Axial slice 194 of 312 of a chest CT (slice 1 is the lowest), reconstructed with the B45f kernel at 120 kVp; 1.00 mm slice thickness and 340 mm image width.
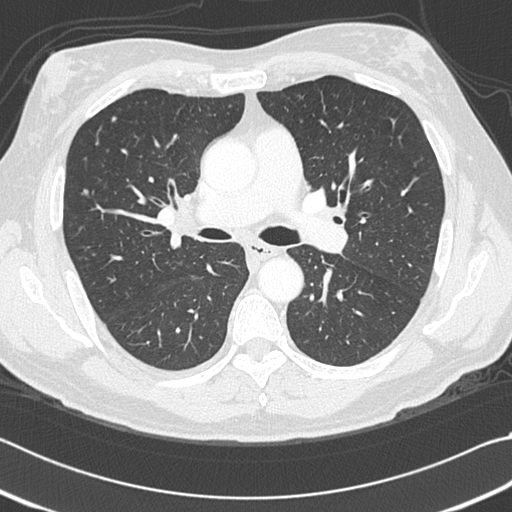
Two pulmonary nodules on this slice, listed from the image's left to its right. (1) Pulmonary nodule outlined by three of the four readers; box left=82, top=189, right=89, bottom=195 (the union of the readers' outlines on this slice); median longest diameter on this slice 4.8 mm (readers' outlines 4.8–5.4 mm). Ratings, median across the readers with their spread, for the whole nodule: texture 5/5 (solid) from all three readers; median margin 4/5 (readers ranged 4/5 to 5/5 (circumscribed)); sphericity 4/5 at the median of three readers, spread 3/5 (ovoid) to 4/5; calcification absent from all three readers; internal structure soft tissue, all three readers agreeing; median subtlety 3/5 (readers ranged 2–3); malignancy likelihood 3/5 at the median of three readers, spread 2–3. (2) Pulmonary nodule at left=111, top=115, right=117, bottom=123 (box = the union of the readers' outlines on this slice), outlined by all four readers; median longest diameter on this slice 4.7 mm (readers' outlines 3.9–5.9 mm). Median ratings and the readers' spread, for the whole nodule: texture 5/5 (solid), all four readers agreeing; margin 4.5/5 at the median of four readers, spread 4/5 to 5/5 (circumscribed); median sphericity 4/5 (readers ranged 3/5 (ovoid) to 5/5 (round)); calcification absent from all four readers; internal structure soft tissue, all four readers agreeing; subtlety 3.5/5 at the median of four readers, spread 3–4; malignancy likelihood 2.5/5 at the median of four readers, spread 2–3. Scale key (1–5): texture non-solid→solid, margin indistinct→circumscribed, sphericity linear→round, subtlety extremely subtle→obvious, malignancy likelihood highly unlikely→highly suspicious of cancer. Box edges are in pixels from the top-left corner of the image.